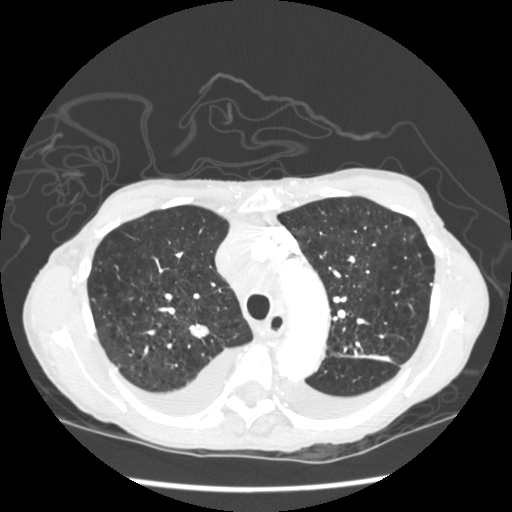
Axial chest CT slice 168 of 233 (counted from the lowest slice); 1.25 mm thick, image width 340 mm. Pulmonary nodule, outlined by all four readers. Box on this slice left=189, top=324, right=209, bottom=339, the union of the readers' outlines on this slice; the four outlines give a longest diameter on this slice between 12.1 and 14.1 mm. Ratings across the readers, for the whole nodule: texture 5/5 (solid) from all four readers; margin from 4/5 to 5/5 (circumscribed) across the four readers; sphericity from 3/5 (ovoid) to 4/5 across the four readers; calcification absent, all four readers agreeing; internal structure soft tissue from all four readers; subtlety from 4/5 to 5/5 across the four readers; malignancy likelihood from 2/5 to 4/5 across the four readers. Scale key (1–5): texture non-solid→solid, margin indistinct→circumscribed, sphericity linear→round, subtlety extremely subtle→obvious, malignancy likelihood highly unlikely→highly suspicious of cancer. Box edges are in pixels from the top-left corner of the image.
Scan settings: 120 kVp, STANDARD reconstruction kernel.